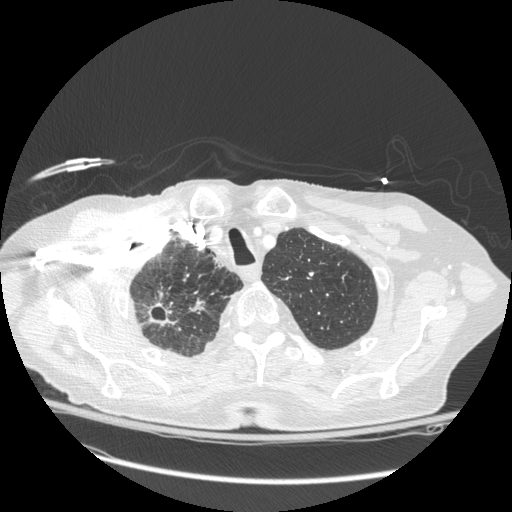
Chest CT, axial plane, 120 kVp, kernel STANDARD. Slice 232/272 from the bottom of the scan; thickness 1.25 mm; image width 380 mm.
Pulmonary nodule outlined by all four readers, two of them on this slice; box left=148, top=303, right=169, bottom=326 (the union of the readers' outlines on this slice); the two outlines give a longest diameter on this slice between 17.7 and 19.3 mm. Ratings across the readers, for the whole nodule: texture 5/5 (solid) from all four readers; margin from 3/5 to 5/5 (circumscribed) across the four readers; sphericity from 3/5 (ovoid) to 4/5 across the four readers; calcification absent from all four readers; internal structure soft tissue from all four readers; subtlety 5/5 from all four readers; malignancy likelihood from 4/5 to 5/5 across the four readers. Scale key (1–5): texture non-solid→solid, margin indistinct→circumscribed, sphericity linear→round, subtlety extremely subtle→obvious, malignancy likelihood highly unlikely→highly suspicious of cancer. Box edges are in pixels from the top-left corner of the image.